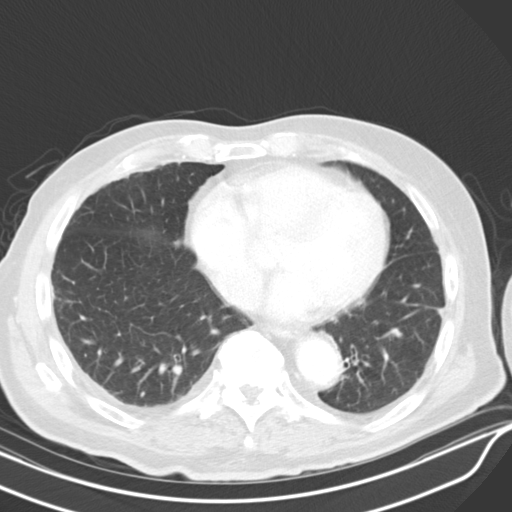
This is axial slice 216 of 319 (slice 1 is the lowest) of a chest CT; the image is 373 mm wide and the slice is 4.00 mm thick. Pulmonary nodule outlined by one of the four readers; box left=174, top=240, right=182, bottom=247 (that reader's outline on this slice); longest diameter on this slice 6.7 mm. Ratings by that reader, for the whole nodule: texture 5/5 (solid); margin 2/5; sphericity 4/5; calcification absent; internal structure soft tissue; subtlety 5/5; malignancy likelihood 2/5. Scale key (1–5): texture non-solid→solid, margin indistinct→circumscribed, sphericity linear→round, subtlety extremely subtle→obvious, malignancy likelihood highly unlikely→highly suspicious of cancer. Box edges are in pixels from the top-left corner of the image.
Tube voltage 130 kVp; convolution kernel B30s.